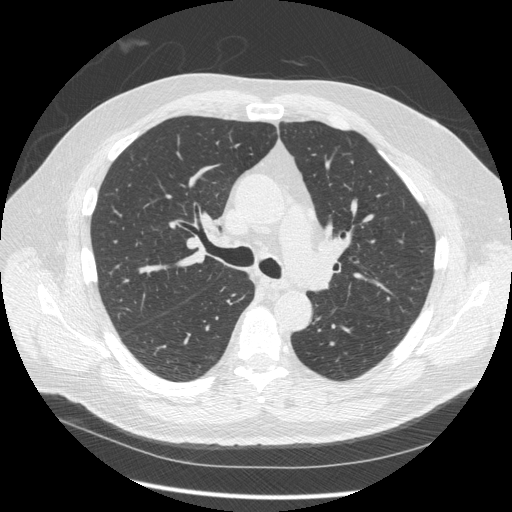
Axial chest CT slice 304 of 484 (counted from the lowest slice); 1.25 mm thick, image width 390 mm. None of the four readers outlined a nodule of 3 mm or more on this slice.
Acquired at 120 kVp and reconstructed with the STANDARD kernel.